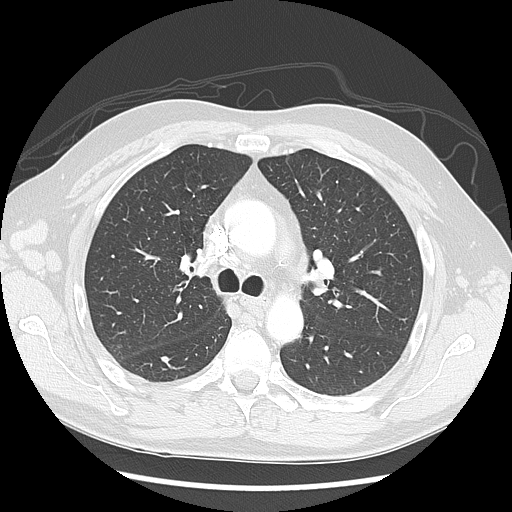
Axial chest CT slice 96 of 139 (counted from the lowest slice); 2.50 mm thick, image width 360 mm. Pulmonary nodule at left=160, top=355, right=169, bottom=363 (box = that reader's outline on this slice), outlined by one of the four readers; longest diameter on this slice 7.0 mm. Ratings by that reader, for the whole nodule: texture 5/5 (solid); margin 5/5 (circumscribed); sphericity 3/5 (ovoid); calcification absent; internal structure soft tissue; subtlety 3/5; malignancy likelihood 2/5. Scale key (1–5): texture non-solid→solid, margin indistinct→circumscribed, sphericity linear→round, subtlety extremely subtle→obvious, malignancy likelihood highly unlikely→highly suspicious of cancer. Box edges are in pixels from the top-left corner of the image.
Tube voltage 120 kVp; convolution kernel LUNG.